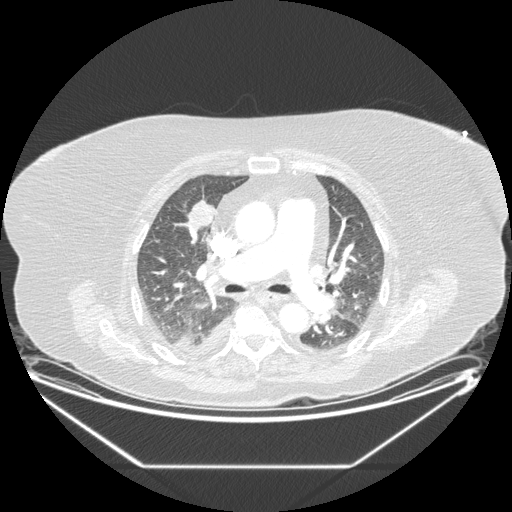
Slice 117/206 of a chest CT, counting up from the lowest; image width 460 mm, slice thickness 1.25 mm. Pulmonary nodule outlined by three of the four readers; box left=188, top=200, right=215, bottom=231 (the union of the readers' outlines on this slice); the three outlines give a longest diameter on this slice between 28.1 and 29.4 mm. The readers' ratings, as ranges where they differ, for the whole nodule: texture from 1/5 (non-solid) to 5/5 (solid) across the three readers; margin 4/5, all three readers agreeing; sphericity from 2/5 to 3/5 (ovoid) across the three readers; calcification absent, all three readers agreeing; internal structure soft tissue, all three readers agreeing; subtlety 4–5/5 (the readers disagree); malignancy likelihood 3–5/5 (the readers disagree). Scale key (1–5): texture non-solid→solid, margin indistinct→circumscribed, sphericity linear→round, subtlety extremely subtle→obvious, malignancy likelihood highly unlikely→highly suspicious of cancer. Box edges are in pixels from the top-left corner of the image.
Tube voltage 120 kVp; convolution kernel STANDARD.